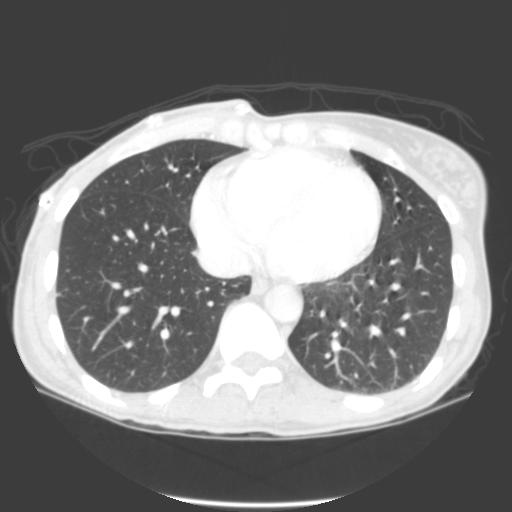
Axial chest CT slice 92 of 325 (counted from the lowest slice); tube voltage 120 kVp, convolution kernel B; slices 2.00 mm thick, image width 313 mm.
Pulmonary nodule outlined by all four readers, three of them on this slice; box left=56, top=293, right=60, bottom=296 (the union of the readers' outlines on this slice); the three outlines give a longest diameter on this slice between 0.9 and 2.7 mm. The readers' ratings, as ranges where they differ, for the whole nodule: texture from 4/5 to 5/5 (solid) across the four readers; margin from 3/5 to 5/5 (circumscribed) across the four readers; sphericity from 3/5 (ovoid) to 4/5 across the four readers; calcification absent, all four readers agreeing; internal structure soft tissue from all four readers; subtlety from 4/5 to 5/5 across the four readers; malignancy likelihood from 2/5 to 4/5 across the four readers. Scale key (1–5): texture non-solid→solid, margin indistinct→circumscribed, sphericity linear→round, subtlety extremely subtle→obvious, malignancy likelihood highly unlikely→highly suspicious of cancer. Box edges are in pixels from the top-left corner of the image.